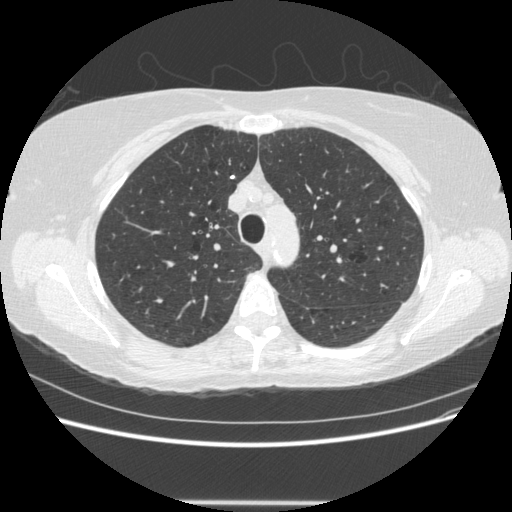
One axial slice (399 of 513, counting up from the lowest) of a chest CT acquired at 120 kVp with the STANDARD kernel; the image is 360 mm wide and the slice is 1.25 mm thick.
Pulmonary nodule outlined by two of the four readers; box left=229, top=175, right=235, bottom=180 (the union of the readers' outlines on this slice); longest diameter on this slice 4.4 mm on average over the two outlines (4.4 mm). Ratings, by the readers' most common answer with dissent counted, for the whole nodule: texture 5/5 (solid), both readers agreeing; margin 5/5 (circumscribed), both readers agreeing; sphericity 5/5 (round), both readers agreeing; calcification split among the readers: solid calcification (one), absent (one); internal structure soft tissue, both readers agreeing; subtlety 3/5, both readers agreeing; malignancy likelihood split among the readers: 1/5 (one), 2/5 (one). Scale key (1–5): texture non-solid→solid, margin indistinct→circumscribed, sphericity linear→round, subtlety extremely subtle→obvious, malignancy likelihood highly unlikely→highly suspicious of cancer. Box edges are in pixels from the top-left corner of the image.